Axial chest CT slice 143 of 429 (counted from the lowest slice); tube voltage 120 kVp, convolution kernel STANDARD; slices 1.25 mm thick, image width 300 mm.
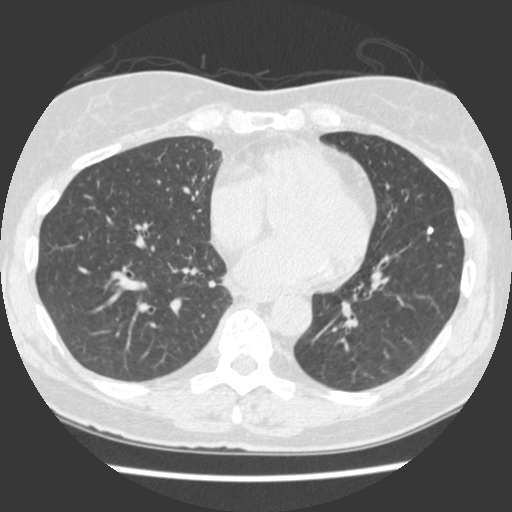
Pulmonary nodule at left=426, top=226, right=434, bottom=235 (box = the union of the readers' outlines on this slice), outlined by all four readers; longest diameter on this slice 3.9–5.5 mm across the four outlines. The readers' ratings, as ranges where they differ, for the whole nodule: texture 5/5 (solid), all four readers agreeing; margin 5/5 (circumscribed) from all four readers; sphericity from 3/5 (ovoid) to 5/5 (round) across the four readers; calcification solid calcification from all four readers; internal structure soft tissue, all four readers agreeing; subtlety from 4/5 to 5/5 across the four readers; malignancy likelihood 1/5, all four readers agreeing. Scale key (1–5): texture non-solid→solid, margin indistinct→circumscribed, sphericity linear→round, subtlety extremely subtle→obvious, malignancy likelihood highly unlikely→highly suspicious of cancer. Box edges are in pixels from the top-left corner of the image.